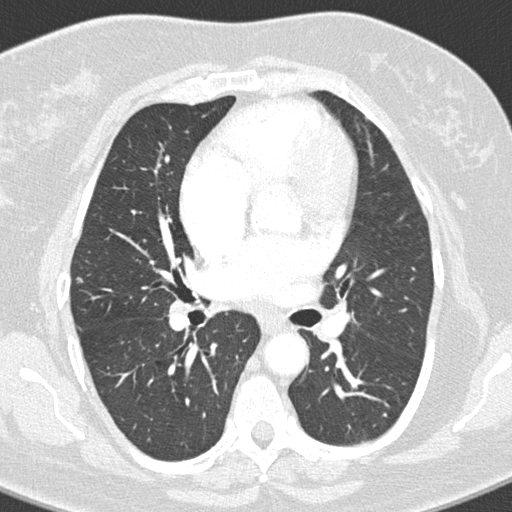
Axial slice 168 of 298 of a chest CT (slice 1 is the lowest), reconstructed with the B45f kernel at 120 kVp; 1.00 mm slice thickness and 280 mm image width.
Pulmonary nodule, outlined by three of the four readers. Box on this slice left=76, top=276, right=83, bottom=284, the union of the readers' outlines on this slice; the three outlines give a longest diameter on this slice between 4.4 and 5.0 mm. Ratings across the readers, for the whole nodule: texture from 4/5 to 5/5 (solid) across the three readers; margin from 3/5 to 4/5 across the three readers; sphericity from 3/5 (ovoid) to 4/5 across the three readers; calcification absent from all three readers; internal structure soft tissue from all three readers; subtlety 3–4/5 (the readers disagree); malignancy likelihood 2–3/5 (the readers disagree). Scale key (1–5): texture non-solid→solid, margin indistinct→circumscribed, sphericity linear→round, subtlety extremely subtle→obvious, malignancy likelihood highly unlikely→highly suspicious of cancer. Box edges are in pixels from the top-left corner of the image.